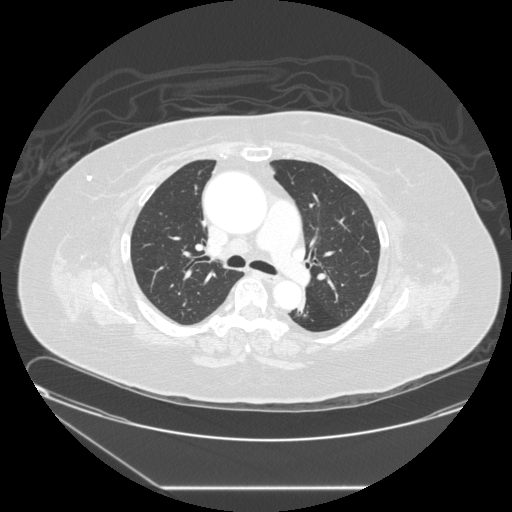
Axial chest CT slice 171 of 257 (counted from the lowest slice); tube voltage 120 kVp, convolution kernel STANDARD; slices 1.25 mm thick, image width 436 mm.
Pulmonary nodule outlined by all four readers, three of them on this slice; box left=296, top=307, right=309, bottom=320 (the union of the readers' outlines on this slice); longest diameter on this slice 9.5 mm on average over the three outlines (8.9–10.4 mm). The readers' prevailing ratings and who disagreed, for the whole nodule: texture split among the readers: 1/5 (non-solid) (two), 5/5 (solid) (two); margin 4/5 by two of four readers; the rest gave 2/5 (one), 3/5 (one); sphericity 4/5 by two of four readers; the rest gave 3/5 (ovoid) (one), 5/5 (round) (one); calcification absent from all four readers; internal structure soft tissue, all four readers agreeing; subtlety 4/5 by three of four readers; the rest gave 1/5 (one); malignancy likelihood split among the readers: 2/5 (one), 3/5 (one), 4/5 (one), 5/5 (one). Scale key (1–5): texture non-solid→solid, margin indistinct→circumscribed, sphericity linear→round, subtlety extremely subtle→obvious, malignancy likelihood highly unlikely→highly suspicious of cancer. Box edges are in pixels from the top-left corner of the image.